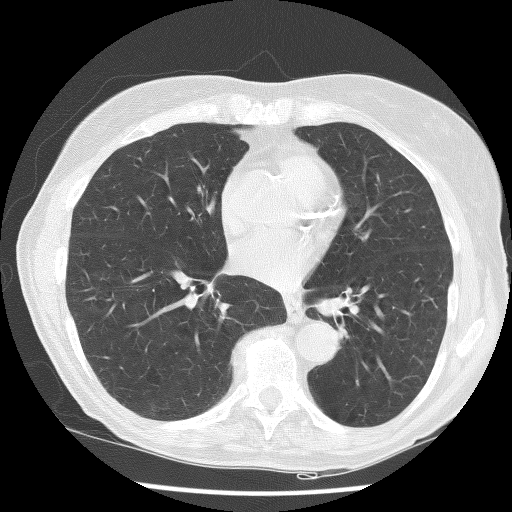
Axial chest CT slice 57 of 122 (counted from the lowest slice); 2.50 mm thick, image width 315 mm. No nodule of 3 mm or larger was outlined by any of the four readers on this slice.
Acquired at 140 kVp and reconstructed with the BONE kernel.